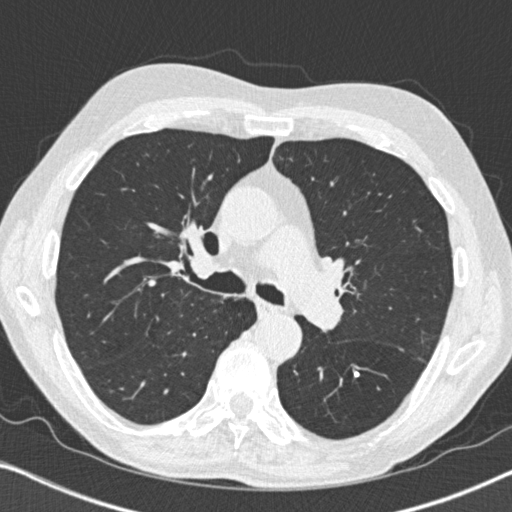
Chest CT, axial plane, 120 kVp, kernel B31f. Slice 489/764 from the bottom of the scan; thickness 1.00 mm; image width 331 mm.
Pulmonary nodule outlined by two of the four readers; box left=353, top=371, right=360, bottom=378 (the union of the readers' outlines on this slice); longest diameter on this slice 4.7 mm on average over the two outlines (4.1–5.2 mm). Ratings, by the readers' most common answer with dissent counted, for the whole nodule: texture 5/5 (solid), both readers agreeing; margin 5/5 (circumscribed) from both readers; sphericity split among the readers: 4/5 (one), 5/5 (round) (one); calcification solid calcification from both readers; internal structure soft tissue from both readers; subtlety 5/5 from both readers; malignancy likelihood 1/5, both readers agreeing. Scale key (1–5): texture non-solid→solid, margin indistinct→circumscribed, sphericity linear→round, subtlety extremely subtle→obvious, malignancy likelihood highly unlikely→highly suspicious of cancer. Box edges are in pixels from the top-left corner of the image.